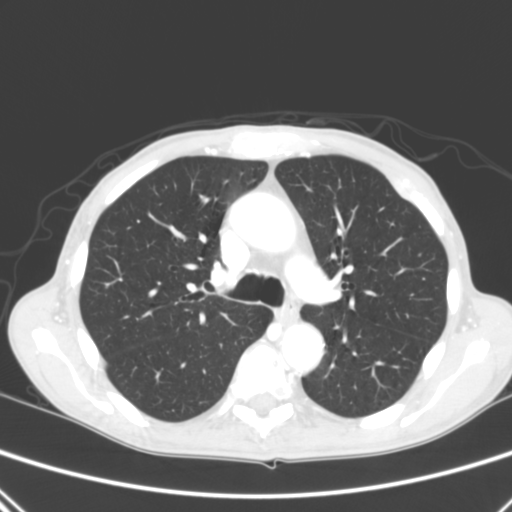
Axial slice 189 of 290 of a chest CT (slice 1 is the lowest), reconstructed with the B kernel at 120 kVp; 2.00 mm slice thickness and 327 mm image width.
Pulmonary nodule outlined by two of the four readers; box left=104, top=283, right=109, bottom=288 (the union of the readers' outlines on this slice); median longest diameter on this slice 2.8 mm (readers' outlines 1.4–4.1 mm). Ratings, median across the readers with their spread, for the whole nodule: median texture 3.5/5 (readers ranged 2/5 to 5/5 (solid)); median margin 3.5/5 (readers ranged 2/5 to 5/5 (circumscribed)); sphericity 4.5/5 at the median of two readers, spread 4/5 to 5/5 (round); calcification absent from both readers; internal structure soft tissue, both readers agreeing; subtlety 4.5/5 at the median of two readers, spread 4–5; malignancy likelihood 3/5, both readers agreeing. Scale key (1–5): texture non-solid→solid, margin indistinct→circumscribed, sphericity linear→round, subtlety extremely subtle→obvious, malignancy likelihood highly unlikely→highly suspicious of cancer. Box edges are in pixels from the top-left corner of the image.